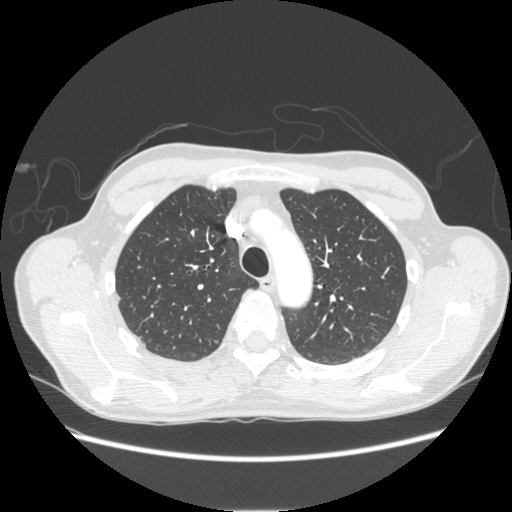
Axial chest CT slice 185 of 253 (counted from the lowest slice); tube voltage 120 kVp, convolution kernel STANDARD; slices 1.25 mm thick, image width 380 mm.
No nodule 3 mm or larger was outlined here by any reader.